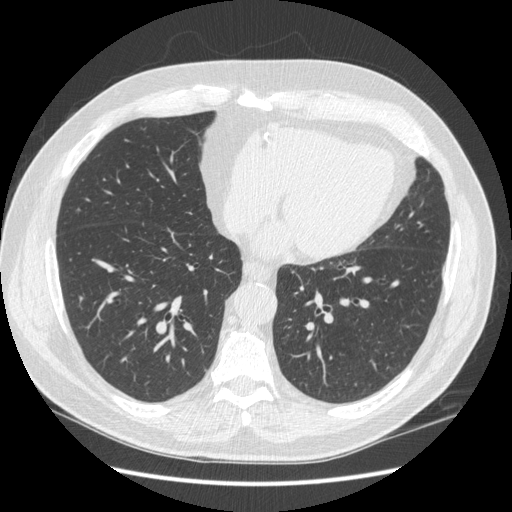
Axial slice 174 of 462 of a chest CT (slice 1 is the lowest), reconstructed with the STANDARD kernel at 120 kVp; 1.25 mm slice thickness and 380 mm image width.
Pulmonary nodule outlined by all four readers, three of them on this slice; box left=85, top=160, right=89, bottom=165 (the union of the readers' outlines on this slice); longest diameter on this slice 2.9 mm on average over the three outlines (2.1–4.0 mm). The readers' prevailing ratings and who disagreed, for the whole nodule: texture 5/5 (solid) from all four readers; margin split among the readers: 4/5 (two), 5/5 (circumscribed) (two); sphericity 5/5 (round) by two of four readers; the rest gave 2/5 (one), 4/5 (one); calcification absent, all four readers agreeing; internal structure soft tissue from all four readers; subtlety split among the readers: 3/5 (two), 4/5 (two); malignancy likelihood 3/5 by two of four readers; the rest gave 1/5 (one), 2/5 (one). Scale key (1–5): texture non-solid→solid, margin indistinct→circumscribed, sphericity linear→round, subtlety extremely subtle→obvious, malignancy likelihood highly unlikely→highly suspicious of cancer. Box edges are in pixels from the top-left corner of the image.